One axial slice (58 of 113, counting up from the lowest) of a chest CT acquired at 120 kVp with the STANDARD kernel; the image is 380 mm wide and the slice is 2.50 mm thick.
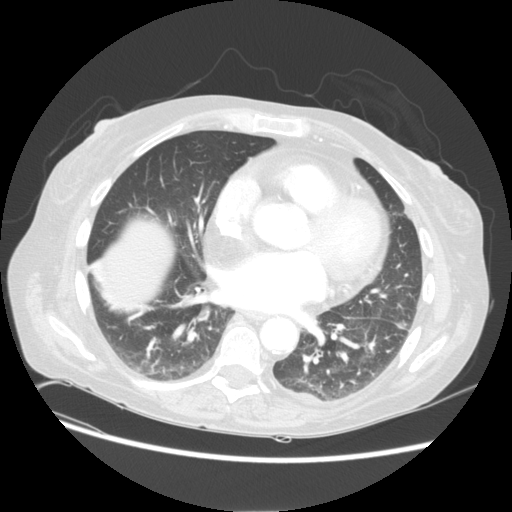
Pulmonary nodule outlined by three of the four readers; box left=395, top=321, right=406, bottom=330 (the union of the readers' outlines on this slice); median longest diameter on this slice 7.6 mm (readers' outlines 5.7–8.7 mm). Ratings, median across the readers with their spread, for the whole nodule: median texture 5/5 (solid) (readers ranged 4/5 to 5/5 (solid)); median margin 5/5 (circumscribed) (readers ranged 2/5 to 5/5 (circumscribed)); median sphericity 3/5 (ovoid) (readers ranged 3/5 (ovoid) to 5/5 (round)); calcification absent from all three readers; internal structure soft tissue from all three readers; median subtlety 4/5 (readers ranged 3–5); malignancy likelihood 2/5 at the median of three readers, spread 2–5. Scale key (1–5): texture non-solid→solid, margin indistinct→circumscribed, sphericity linear→round, subtlety extremely subtle→obvious, malignancy likelihood highly unlikely→highly suspicious of cancer. Box edges are in pixels from the top-left corner of the image.